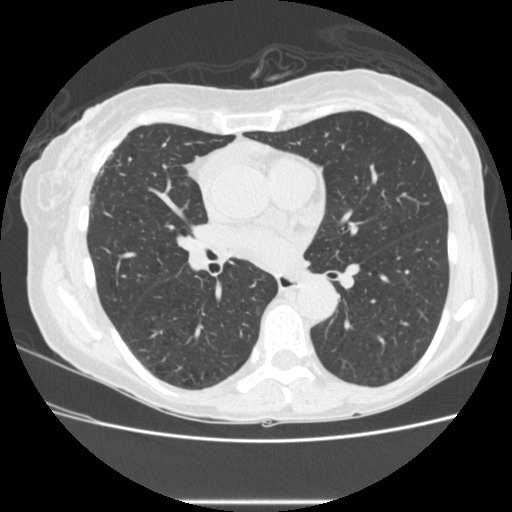
This is axial slice 140 of 265 (slice 1 is the lowest) of a chest CT; the image is 343 mm wide and the slice is 1.25 mm thick. None of the four readers outlined a nodule of 3 mm or more on this slice.
Scan settings: 120 kVp, STANDARD reconstruction kernel.